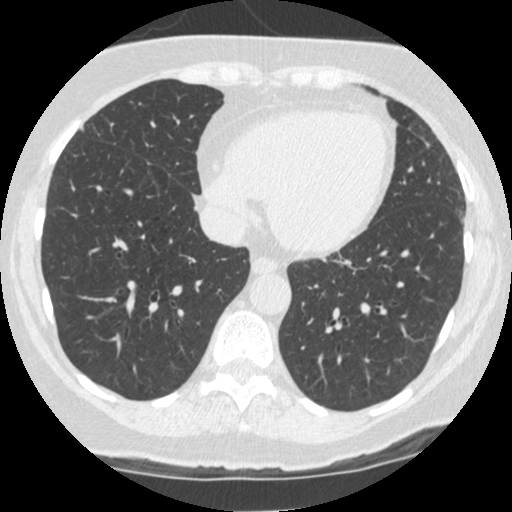
Slice 149/481 of a chest CT, counting up from the lowest; image width 300 mm, slice thickness 1.25 mm. Pulmonary nodule at left=427, top=144, right=429, bottom=146 (box = the union of the readers' outlines on this slice), outlined by all four readers, two of them on this slice; median longest diameter on this slice 1.5 mm (readers' outlines 1.3–1.7 mm). Median ratings and the readers' spread, for the whole nodule: texture 5/5 (solid) from all four readers; margin 5/5 (circumscribed) at the median of four readers, spread 4/5 to 5/5 (circumscribed); median sphericity 4/5 (readers ranged 4/5 to 5/5 (round)); calcification absent from all four readers; internal structure soft tissue from all four readers; subtlety 5/5 at the median of four readers, spread 4–5; malignancy likelihood 3.5/5 at the median of four readers, spread 2–5. Scale key (1–5): texture non-solid→solid, margin indistinct→circumscribed, sphericity linear→round, subtlety extremely subtle→obvious, malignancy likelihood highly unlikely→highly suspicious of cancer. Box edges are in pixels from the top-left corner of the image.
Tube voltage 120 kVp; convolution kernel STANDARD.